Axial chest CT slice 43 of 140 (counted from the lowest slice); tube voltage 120 kVp, convolution kernel STANDARD; slices 2.50 mm thick, image width 360 mm.
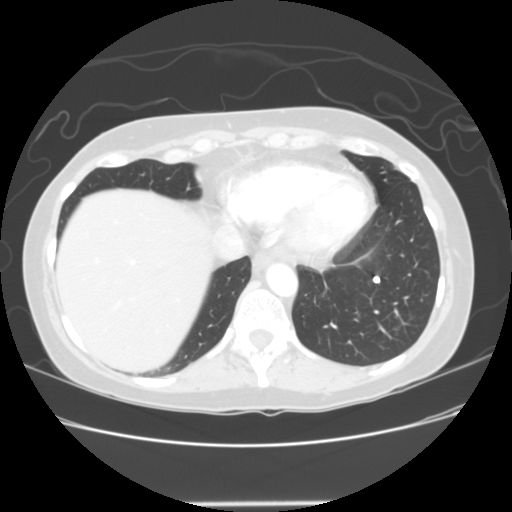
Pulmonary nodule outlined by all four readers; box left=372, top=276, right=380, bottom=284 (the union of the readers' outlines on this slice); median longest diameter on this slice 5.8 mm (readers' outlines 5.5–7.5 mm). Median ratings and the readers' spread, for the whole nodule: texture 5/5 (solid) from all four readers; margin 5/5 (circumscribed) from all four readers; median sphericity 5/5 (round) (readers ranged 4/5 to 5/5 (round)); calcification: solid calcification (three), absent (one); internal structure soft tissue from all four readers; subtlety 5/5 at the median of four readers, spread 3–5; malignancy likelihood 1/5 at the median of four readers, spread 1–2. Scale key (1–5): texture non-solid→solid, margin indistinct→circumscribed, sphericity linear→round, subtlety extremely subtle→obvious, malignancy likelihood highly unlikely→highly suspicious of cancer. Box edges are in pixels from the top-left corner of the image.